Axial slice 48 of 104 of a chest CT (slice 1 is the lowest), reconstructed with the B31s kernel at 130 kVp; 3.00 mm slice thickness and 272 mm image width.
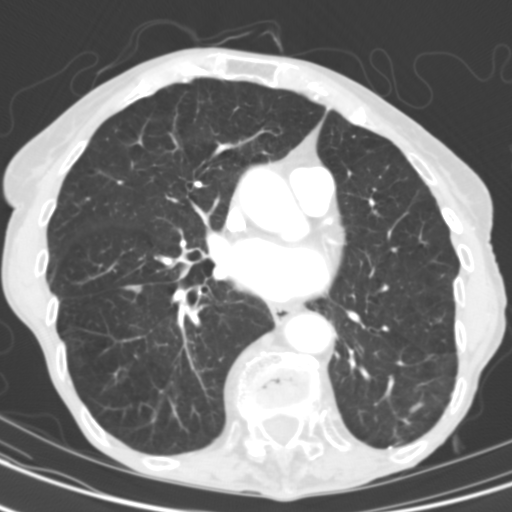
Pulmonary nodule at left=124, top=285, right=142, bottom=294 (box = the union of the readers' outlines on this slice), outlined by two of the four readers; median longest diameter on this slice 9.8 mm (readers' outlines 9.8 mm). Median ratings and the readers' spread, for the whole nodule: median texture 3.5/5 (readers ranged 3/5 (part-solid) to 4/5); margin 2.5/5 at the median of two readers, spread 2/5 to 3/5; median sphericity 3.5/5 (readers ranged 2/5 to 5/5 (round)); calcification absent, both readers agreeing; internal structure soft tissue from both readers; median subtlety 3.5/5 (readers ranged 3–4); median malignancy likelihood 2/5 (readers ranged 1–3). Scale key (1–5): texture non-solid→solid, margin indistinct→circumscribed, sphericity linear→round, subtlety extremely subtle→obvious, malignancy likelihood highly unlikely→highly suspicious of cancer. Box edges are in pixels from the top-left corner of the image.